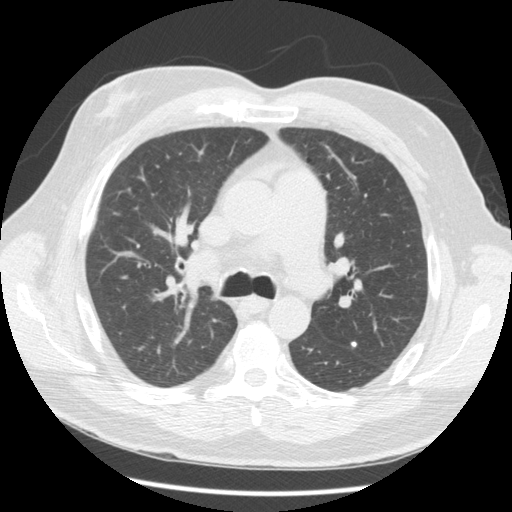
Axial slice 112 of 163 of a chest CT (slice 1 is the lowest), reconstructed with the STANDARD kernel at 120 kVp; 2.50 mm slice thickness and 360 mm image width.
Pulmonary nodule outlined by two of the four readers; box left=351, top=341, right=357, bottom=348 (the union of the readers' outlines on this slice); median longest diameter on this slice 5.1 mm (readers' outlines 4.7–5.5 mm). Ratings, median across the readers with their spread, for the whole nodule: texture 5/5 (solid), both readers agreeing; margin 5/5 (circumscribed), both readers agreeing; median sphericity 4.5/5 (readers ranged 4/5 to 5/5 (round)); calcification split among the readers: solid calcification (one), absent (one); internal structure soft tissue from both readers; subtlety 5/5, both readers agreeing; malignancy likelihood 1/5, both readers agreeing. Scale key (1–5): texture non-solid→solid, margin indistinct→circumscribed, sphericity linear→round, subtlety extremely subtle→obvious, malignancy likelihood highly unlikely→highly suspicious of cancer. Box edges are in pixels from the top-left corner of the image.